Chest CT, axial plane, 120 kVp, kernel STANDARD. Slice 367/541 from the bottom of the scan; thickness 1.25 mm; image width 400 mm.
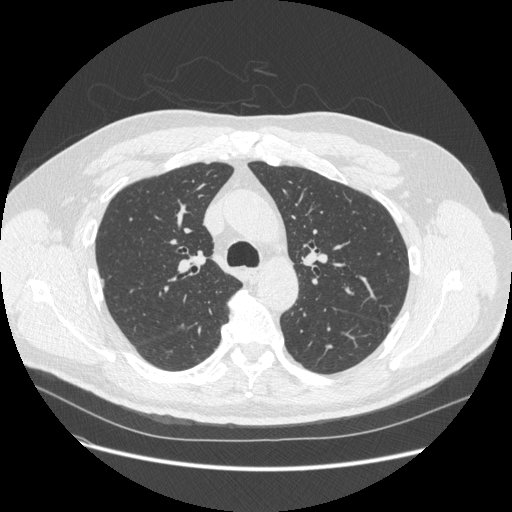
Pulmonary nodule at left=99, top=277, right=105, bottom=288 (box = the union of the readers' outlines on this slice), outlined by two of the four readers; median longest diameter on this slice 7.4 mm (readers' outlines 5.7–9.1 mm). Ratings, median across the readers with their spread, for the whole nodule: texture 5/5 (solid) from both readers; margin 5/5 (circumscribed), both readers agreeing; sphericity 3/5 (ovoid), both readers agreeing; calcification absent from both readers; internal structure soft tissue, both readers agreeing; subtlety 5/5 from both readers; malignancy likelihood 2.5/5 at the median of two readers, spread 2–3. Scale key (1–5): texture non-solid→solid, margin indistinct→circumscribed, sphericity linear→round, subtlety extremely subtle→obvious, malignancy likelihood highly unlikely→highly suspicious of cancer. Box edges are in pixels from the top-left corner of the image.